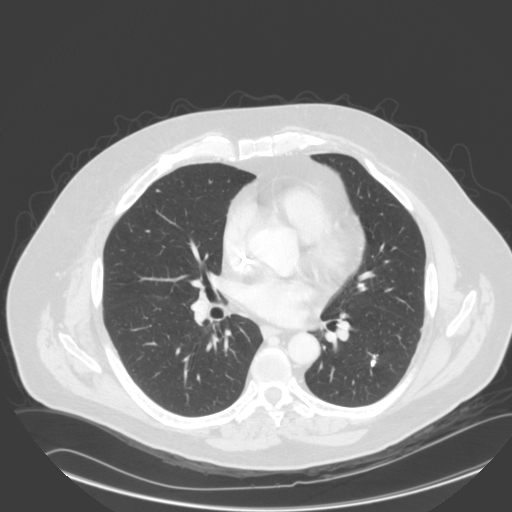
Axial chest CT slice 163 of 305 (counted from the lowest slice); tube voltage 140 kVp, convolution kernel B; slices 2.00 mm thick, image width 427 mm.
Pulmonary nodule, outlined by all four readers. Box on this slice left=370, top=355, right=378, bottom=367, the union of the readers' outlines on this slice; the four outlines give a longest diameter on this slice between 6.4 and 10.9 mm. The readers' ratings, as ranges where they differ, for the whole nodule: texture 5/5 (solid) from all four readers; margin from 2/5 to 5/5 (circumscribed) across the four readers; sphericity from 1/5 (linear) to 4/5 across the four readers; calcification: solid calcification (three), absent (one); internal structure soft tissue from all four readers; subtlety rated between 4 and 5 out of 5 by the four readers; malignancy likelihood from 1/5 to 4/5 across the four readers. Scale key (1–5): texture non-solid→solid, margin indistinct→circumscribed, sphericity linear→round, subtlety extremely subtle→obvious, malignancy likelihood highly unlikely→highly suspicious of cancer. Box edges are in pixels from the top-left corner of the image.